Axial chest CT slice 123 of 147 (counted from the lowest slice); tube voltage 120 kVp, convolution kernel STANDARD; slices 2.50 mm thick, image width 400 mm.
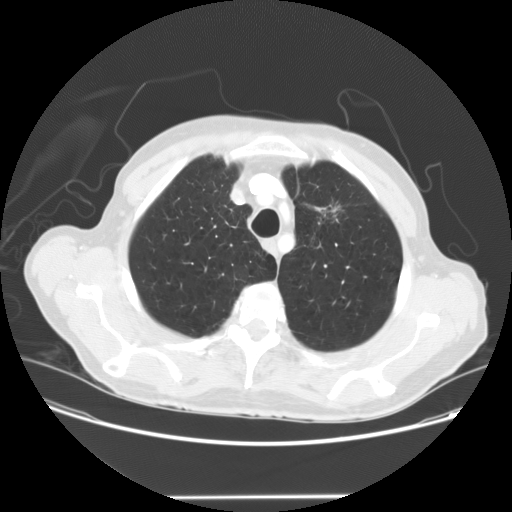
Pulmonary nodule at left=303, top=198, right=345, bottom=226 (box = the one reader's outline on this slice), outlined by all four readers, one of them on this slice; longest diameter on this slice 33.4 mm. Median ratings and the readers' spread, for the whole nodule: texture 4/5 at the median of four readers, spread 3/5 (part-solid) to 5/5 (solid); margin 3.5/5 at the median of four readers, spread 2/5 to 5/5 (circumscribed); sphericity 3/5 (ovoid), all four readers agreeing; calcification absent, all four readers agreeing; internal structure soft tissue from all four readers; median subtlety 5/5 (readers ranged 4–5); malignancy likelihood 4.5/5 at the median of four readers, spread 3–5. Scale key (1–5): texture non-solid→solid, margin indistinct→circumscribed, sphericity linear→round, subtlety extremely subtle→obvious, malignancy likelihood highly unlikely→highly suspicious of cancer. Box edges are in pixels from the top-left corner of the image.